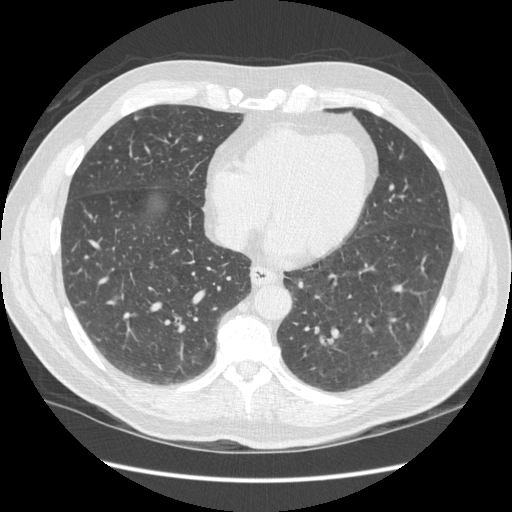
Chest CT, axial plane, 120 kVp, kernel STANDARD. Slice 159/449 from the bottom of the scan; thickness 1.25 mm; image width 380 mm.
Pulmonary nodule at left=134, top=116, right=138, bottom=120 (box = that reader's outline on this slice), outlined by one of the four readers; longest diameter on this slice 4.2 mm. Ratings by that reader, for the whole nodule: texture 5/5 (solid); margin 5/5 (circumscribed); sphericity 5/5 (round); calcification absent; internal structure soft tissue; subtlety 4/5; malignancy likelihood 3/5. Scale key (1–5): texture non-solid→solid, margin indistinct→circumscribed, sphericity linear→round, subtlety extremely subtle→obvious, malignancy likelihood highly unlikely→highly suspicious of cancer. Box edges are in pixels from the top-left corner of the image.